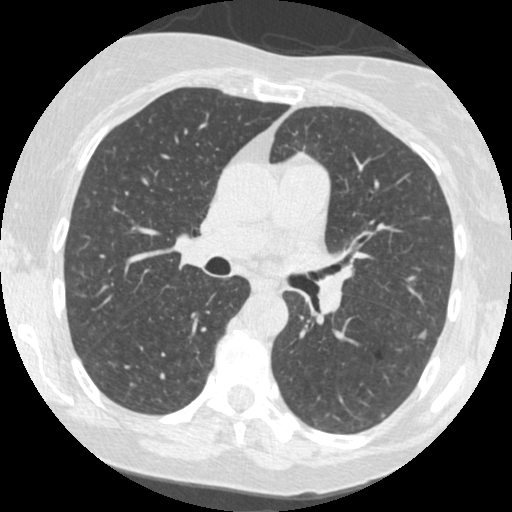
Axial slice 258 of 484 of a chest CT (slice 1 is the lowest), reconstructed with the STANDARD kernel at 120 kVp; 1.25 mm slice thickness and 300 mm image width.
Two pulmonary nodules on this slice, listed from the image's left to its right. (1) Pulmonary nodule, outlined by one of the four readers. Box on this slice left=381, top=414, right=385, bottom=417, that reader's outline on this slice; longest diameter on this slice 2.9 mm. That reader's ratings, for the whole nodule: texture 4/5; margin 5/5 (circumscribed); sphericity 5/5 (round); calcification absent; internal structure soft tissue; subtlety 2/5; malignancy likelihood 2/5. (2) Pulmonary nodule at left=418, top=330, right=427, bottom=340 (box = the union of the readers' outlines on this slice), outlined by all four readers; the four outlines give a longest diameter on this slice between 4.1 and 6.0 mm. The readers' ratings, as ranges where they differ, for the whole nodule: texture 5/5 (solid), all four readers agreeing; margin from 4/5 to 5/5 (circumscribed) across the four readers; sphericity from 3/5 (ovoid) to 4/5 across the four readers; calcification absent, all four readers agreeing; internal structure soft tissue from all four readers; subtlety from 4/5 to 5/5 across the four readers; malignancy likelihood from 2/5 to 4/5 across the four readers. Scale key (1–5): texture non-solid→solid, margin indistinct→circumscribed, sphericity linear→round, subtlety extremely subtle→obvious, malignancy likelihood highly unlikely→highly suspicious of cancer. Box edges are in pixels from the top-left corner of the image.